One axial slice (79 of 250, counting up from the lowest) of a chest CT acquired at 120 kVp with the B kernel; the image is 427 mm wide and the slice is 2.00 mm thick.
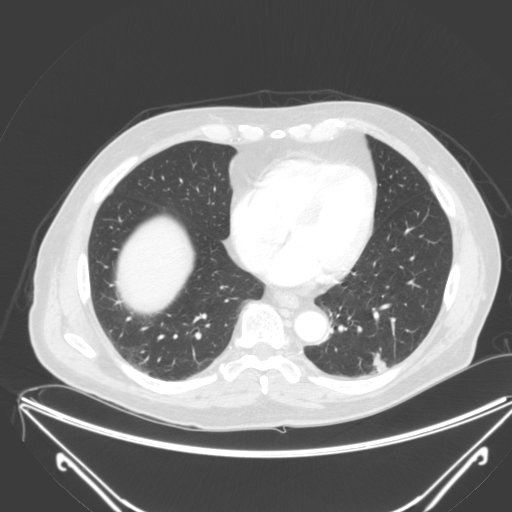
Pulmonary nodule outlined by all four readers; box left=371, top=352, right=387, bottom=374 (the union of the readers' outlines on this slice); median longest diameter on this slice 17.3 mm (readers' outlines 16.2–19.2 mm). Median ratings and the readers' spread, for the whole nodule: texture 4.5/5 at the median of four readers, spread 4/5 to 5/5 (solid); margin 3/5 at the median of four readers, spread 2/5 to 4/5; median sphericity 3/5 (ovoid) (readers ranged 3/5 (ovoid) to 5/5 (round)); calcification absent, all four readers agreeing; internal structure soft tissue from all four readers; subtlety 5/5 from all four readers; malignancy likelihood 3.5/5 at the median of four readers, spread 3–5. Scale key (1–5): texture non-solid→solid, margin indistinct→circumscribed, sphericity linear→round, subtlety extremely subtle→obvious, malignancy likelihood highly unlikely→highly suspicious of cancer. Box edges are in pixels from the top-left corner of the image.